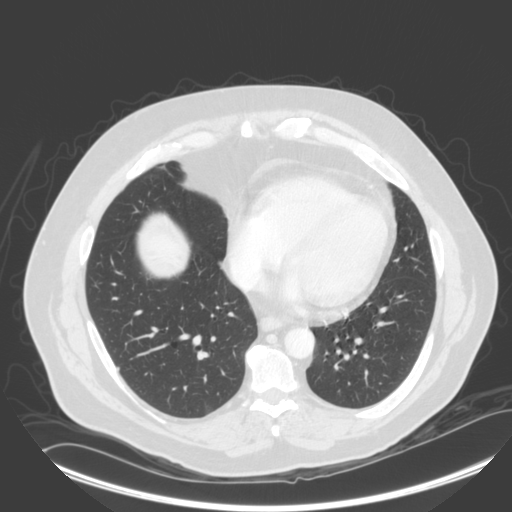
Chest CT, axial plane, 140 kVp, kernel B. Slice 120/305 from the bottom of the scan; thickness 2.00 mm; image width 427 mm.
Pulmonary nodule, outlined by one of the four readers. Box on this slice left=117, top=367, right=120, bottom=370, that reader's outline on this slice; longest diameter on this slice 3.5 mm. That reader's ratings, for the whole nodule: texture 5/5 (solid); margin 5/5 (circumscribed); sphericity 4/5; calcification absent; internal structure soft tissue; subtlety 5/5; malignancy likelihood 2/5. Scale key (1–5): texture non-solid→solid, margin indistinct→circumscribed, sphericity linear→round, subtlety extremely subtle→obvious, malignancy likelihood highly unlikely→highly suspicious of cancer. Box edges are in pixels from the top-left corner of the image.